One axial slice (106 of 133, counting up from the lowest) of a chest CT acquired at 120 kVp with the STANDARD kernel; the image is 400 mm wide and the slice is 2.50 mm thick.
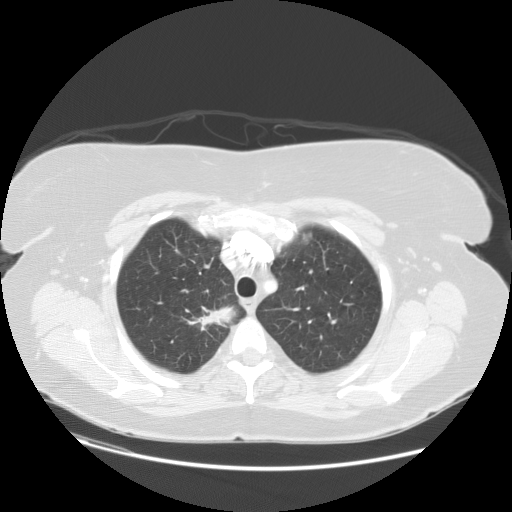
Pulmonary nodule outlined by all four readers; box left=194, top=303, right=238, bottom=329 (the union of the readers' outlines on this slice); median longest diameter on this slice 31.8 mm (readers' outlines 29.5–35.3 mm). Median ratings and the readers' spread, for the whole nodule: median texture 4.5/5 (readers ranged 3/5 (part-solid) to 5/5 (solid)); margin 3/5 at the median of four readers, spread 1/5 (indistinct) to 3/5; median sphericity 3/5 (ovoid) (readers ranged 2/5 to 4/5); calcification absent, all four readers agreeing; internal structure soft tissue from all four readers; subtlety 5/5, all four readers agreeing; median malignancy likelihood 5/5 (readers ranged 3–5). Scale key (1–5): texture non-solid→solid, margin indistinct→circumscribed, sphericity linear→round, subtlety extremely subtle→obvious, malignancy likelihood highly unlikely→highly suspicious of cancer. Box edges are in pixels from the top-left corner of the image.